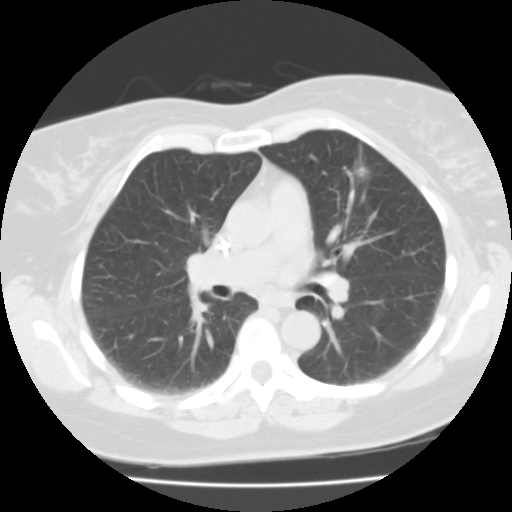
This is axial slice 45 of 87 (slice 1 is the lowest) of a chest CT; the image is 333 mm wide and the slice is 3.00 mm thick. Pulmonary nodule at left=352, top=157, right=372, bottom=179 (box = the union of the readers' outlines on this slice), outlined by all four readers, three of them on this slice; median longest diameter on this slice 16.0 mm (readers' outlines 9.9–16.0 mm). Median ratings and the readers' spread, for the whole nodule: median texture 4.5/5 (readers ranged 4/5 to 5/5 (solid)); margin 2.5/5 at the median of four readers, spread 2/5 to 4/5; sphericity 4/5 at the median of four readers, spread 3/5 (ovoid) to 5/5 (round); calcification absent from all four readers; internal structure soft tissue from all four readers; median subtlety 5/5 (readers ranged 4–5); malignancy likelihood 3.5/5 at the median of four readers, spread 3–5. Scale key (1–5): texture non-solid→solid, margin indistinct→circumscribed, sphericity linear→round, subtlety extremely subtle→obvious, malignancy likelihood highly unlikely→highly suspicious of cancer. Box edges are in pixels from the top-left corner of the image.
Tube voltage 135 kVp; convolution kernel FC01.